Axial chest CT slice 119 of 220 (counted from the lowest slice); tube voltage 120 kVp, convolution kernel BONE; slices 1.25 mm thick, image width 306 mm.
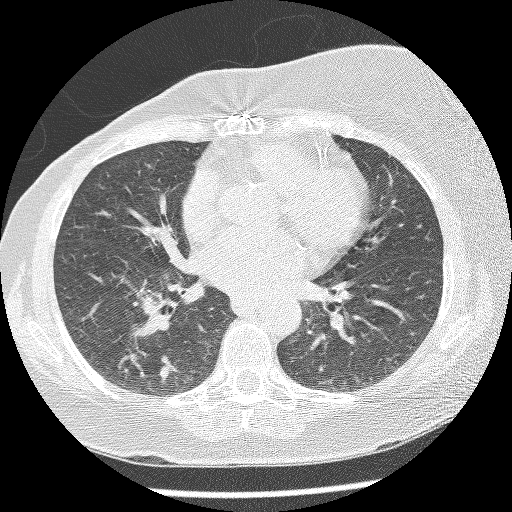
Pulmonary nodule, outlined by three of the four readers. Box on this slice left=158, top=365, right=169, bottom=383, the union of the readers' outlines on this slice; longest diameter on this slice 6.2–11.0 mm across the three outlines. The readers' ratings, as ranges where they differ, for the whole nodule: texture from 3/5 (part-solid) to 5/5 (solid) across the three readers; margin from 2/5 to 4/5 across the three readers; sphericity from 3/5 (ovoid) to 4/5 across the three readers; calcification absent, all three readers agreeing; internal structure soft tissue from all three readers; subtlety 1–4/5 (the readers disagree); malignancy likelihood 3–4/5 (the readers disagree). Scale key (1–5): texture non-solid→solid, margin indistinct→circumscribed, sphericity linear→round, subtlety extremely subtle→obvious, malignancy likelihood highly unlikely→highly suspicious of cancer. Box edges are in pixels from the top-left corner of the image.